Axial chest CT slice 69 of 115 (counted from the lowest slice); tube voltage 135 kVp, convolution kernel FC01; slices 3.00 mm thick, image width 369 mm.
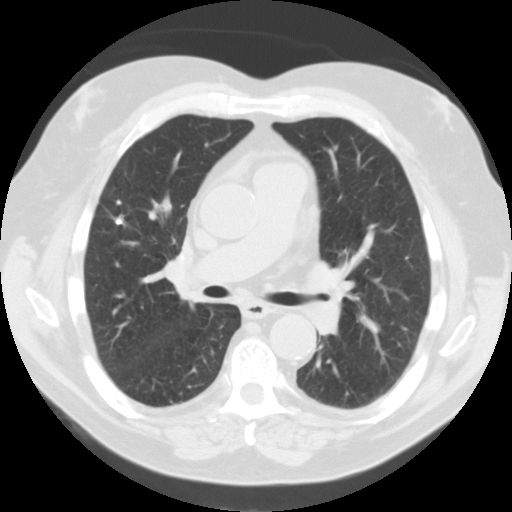
Two pulmonary nodules on this slice, listed from the image's left to its right. (1) Pulmonary nodule, outlined by one of the four readers. Box on this slice left=116, top=200, right=121, bottom=205, that reader's outline on this slice; longest diameter on this slice 4.6 mm. That reader's ratings, for the whole nodule: texture 5/5 (solid); margin 5/5 (circumscribed); sphericity 5/5 (round); calcification solid calcification; internal structure soft tissue; subtlety 5/5; malignancy likelihood 1/5. (2) Pulmonary nodule at left=115, top=218, right=123, bottom=225 (box = the union of the readers' outlines on this slice), outlined by two of the four readers; longest diameter on this slice 5.8 mm on average over the two outlines (5.5–6.2 mm). Ratings, by the readers' most common answer with dissent counted, for the whole nodule: texture 5/5 (solid) from both readers; margin 5/5 (circumscribed), both readers agreeing; sphericity split among the readers: 2/5 (one), 4/5 (one); calcification solid calcification, both readers agreeing; internal structure soft tissue from both readers; subtlety split among the readers: 3/5 (one), 5/5 (one); malignancy likelihood 1/5 from both readers. Scale key (1–5): texture non-solid→solid, margin indistinct→circumscribed, sphericity linear→round, subtlety extremely subtle→obvious, malignancy likelihood highly unlikely→highly suspicious of cancer. Box edges are in pixels from the top-left corner of the image.